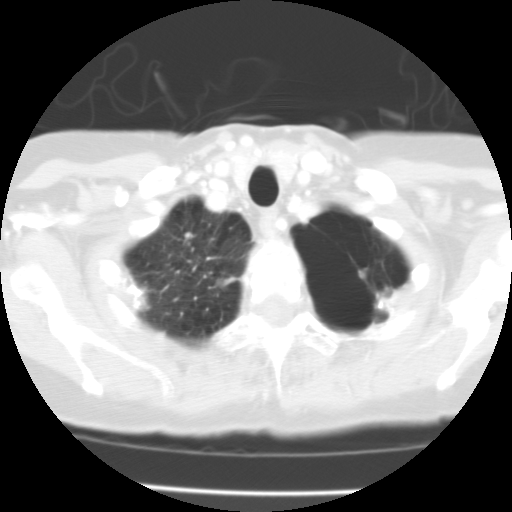
This is axial slice 92 of 100 (slice 1 is the lowest) of a chest CT; the image is 276 mm wide and the slice is 3.00 mm thick. Pulmonary nodule, outlined by all four readers. Box on this slice left=185, top=232, right=191, bottom=238, the union of the readers' outlines on this slice; longest diameter on this slice 2.9 mm on average over the four outlines (2.2–3.6 mm). The readers' prevailing ratings and who disagreed, for the whole nodule: texture 5/5 (solid), all four readers agreeing; margin 5/5 (circumscribed), all four readers agreeing; sphericity 5/5 (round) from all four readers; calcification solid calcification, all four readers agreeing; internal structure soft tissue, all four readers agreeing; subtlety split among the readers: 4/5 (two), 5/5 (two); malignancy likelihood 1/5, all four readers agreeing. Scale key (1–5): texture non-solid→solid, margin indistinct→circumscribed, sphericity linear→round, subtlety extremely subtle→obvious, malignancy likelihood highly unlikely→highly suspicious of cancer. Box edges are in pixels from the top-left corner of the image.
Tube voltage 135 kVp; convolution kernel FC01.